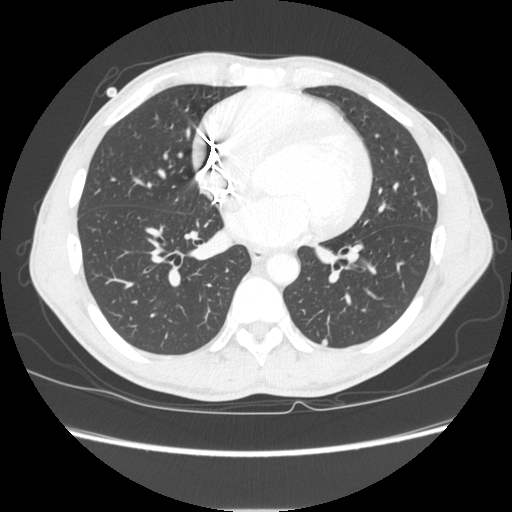
This is axial slice 119 of 261 (slice 1 is the lowest) of a chest CT; the image is 350 mm wide and the slice is 1.25 mm thick. Pulmonary nodule at left=322, top=339, right=328, bottom=346 (box = the union of the readers' outlines on this slice), outlined by all four readers; longest diameter on this slice 5.4 mm on average over the four outlines (4.9–5.5 mm). Ratings, by the readers' most common answer with dissent counted, for the whole nodule: texture 5/5 (solid) from all four readers; margin 5/5 (circumscribed), all four readers agreeing; sphericity 4/5 by two of four readers; the rest gave 3/5 (ovoid) (one), 5/5 (round) (one); calcification absent from all four readers; internal structure soft tissue, all four readers agreeing; subtlety split among the readers: 3/5 (two), 4/5 (two); malignancy likelihood 3/5 by three of four readers; the rest gave 2/5 (one). Scale key (1–5): texture non-solid→solid, margin indistinct→circumscribed, sphericity linear→round, subtlety extremely subtle→obvious, malignancy likelihood highly unlikely→highly suspicious of cancer. Box edges are in pixels from the top-left corner of the image.
Scan settings: 120 kVp, STANDARD reconstruction kernel.